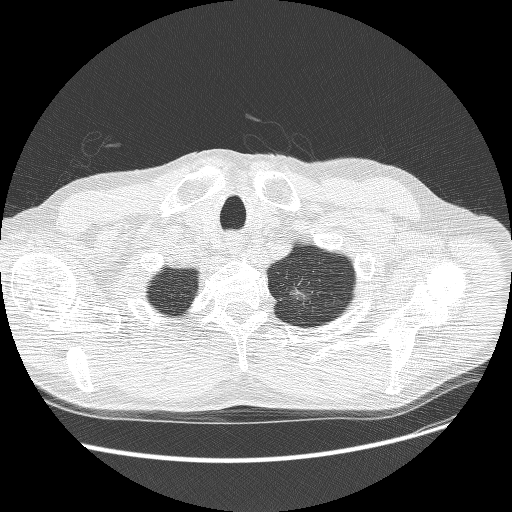
Axial chest CT slice 250 of 268 (counted from the lowest slice); tube voltage 120 kVp, convolution kernel BONE; slices 1.25 mm thick, image width 380 mm.
Pulmonary nodule, outlined by three of the four readers. Box on this slice left=285, top=283, right=312, bottom=304, the union of the readers' outlines on this slice; median longest diameter on this slice 19.7 mm (readers' outlines 16.9–21.1 mm). Ratings, median across the readers with their spread, for the whole nodule: texture 3/5 (part-solid), all three readers agreeing; margin 1/5 (indistinct), all three readers agreeing; sphericity 3/5 (ovoid) at the median of three readers, spread 3/5 (ovoid) to 4/5; calcification absent from all three readers; internal structure soft tissue from all three readers; subtlety 5/5 at the median of three readers, spread 4–5; median malignancy likelihood 4/5 (readers ranged 4–5). Scale key (1–5): texture non-solid→solid, margin indistinct→circumscribed, sphericity linear→round, subtlety extremely subtle→obvious, malignancy likelihood highly unlikely→highly suspicious of cancer. Box edges are in pixels from the top-left corner of the image.